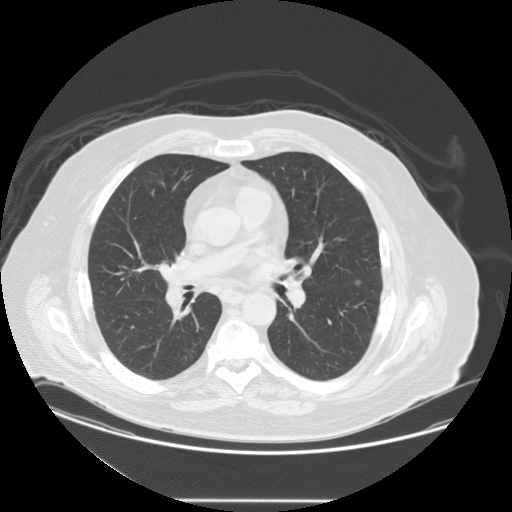
One axial slice (80 of 133, counting up from the lowest) of a chest CT acquired at 120 kVp with the STANDARD kernel; the image is 440 mm wide and the slice is 2.50 mm thick.
Pulmonary nodule, outlined by all four readers, three of them on this slice. Box on this slice left=354, top=279, right=362, bottom=286, the union of the readers' outlines on this slice; longest diameter on this slice 6.3–7.9 mm across the three outlines. Ratings across the readers, for the whole nodule: texture 5/5 (solid) from all four readers; margin 5/5 (circumscribed), all four readers agreeing; sphericity from 4/5 to 5/5 (round) across the four readers; calcification absent, all four readers agreeing; internal structure soft tissue, all four readers agreeing; subtlety rated between 3 and 5 out of 5 by the four readers; malignancy likelihood 2–3/5 (the readers disagree). Scale key (1–5): texture non-solid→solid, margin indistinct→circumscribed, sphericity linear→round, subtlety extremely subtle→obvious, malignancy likelihood highly unlikely→highly suspicious of cancer. Box edges are in pixels from the top-left corner of the image.